One axial slice (37 of 135, counting up from the lowest) of a chest CT acquired at 120 kVp with the LUNG kernel; the image is 400 mm wide and the slice is 2.50 mm thick.
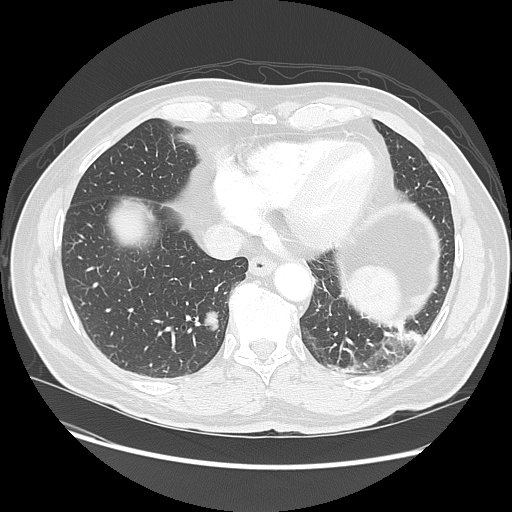
Pulmonary nodule at left=203, top=311, right=219, bottom=332 (box = the union of the readers' outlines on this slice), outlined by all four readers; longest diameter on this slice 15.6–17.1 mm across the four outlines. The readers' ratings, as ranges where they differ, for the whole nodule: texture 5/5 (solid), all four readers agreeing; margin from 4/5 to 5/5 (circumscribed) across the four readers; sphericity from 3/5 (ovoid) to 4/5 across the four readers; calcification absent, all four readers agreeing; internal structure soft tissue, all four readers agreeing; subtlety rated between 4 and 5 out of 5 by the four readers; malignancy likelihood rated between 2 and 5 out of 5 by the four readers. Scale key (1–5): texture non-solid→solid, margin indistinct→circumscribed, sphericity linear→round, subtlety extremely subtle→obvious, malignancy likelihood highly unlikely→highly suspicious of cancer. Box edges are in pixels from the top-left corner of the image.